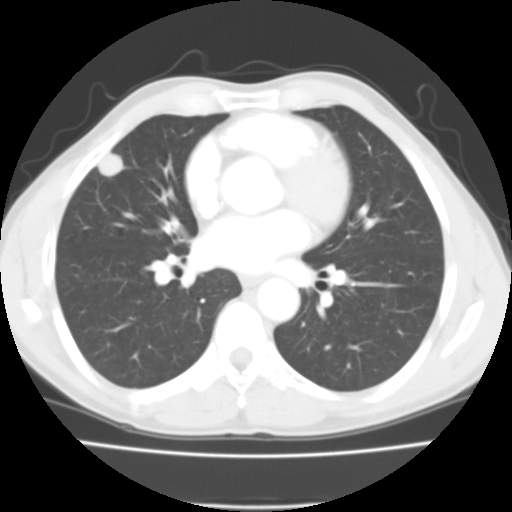
Slice 53/104 of a chest CT, counting up from the lowest; image width 318 mm, slice thickness 3.00 mm. Pulmonary nodule at left=96, top=151, right=125, bottom=178 (box = the union of the readers' outlines on this slice), outlined by all four readers; longest diameter on this slice 17.5 mm on average over the four outlines (16.7–18.2 mm). The readers' prevailing ratings and who disagreed, for the whole nodule: most readers (three of four) put texture at 5/5 (solid), others 4/5 (one); margin split among the readers: 4/5 (two), 5/5 (circumscribed) (two); most readers (three of four) put sphericity at 4/5, others 5/5 (round) (one); calcification absent from all four readers; internal structure soft tissue from all four readers; subtlety 5/5 from all four readers; malignancy likelihood 3/5 from all four readers. Scale key (1–5): texture non-solid→solid, margin indistinct→circumscribed, sphericity linear→round, subtlety extremely subtle→obvious, malignancy likelihood highly unlikely→highly suspicious of cancer. Box edges are in pixels from the top-left corner of the image.
Acquired at 135 kVp and reconstructed with the FC01 kernel.